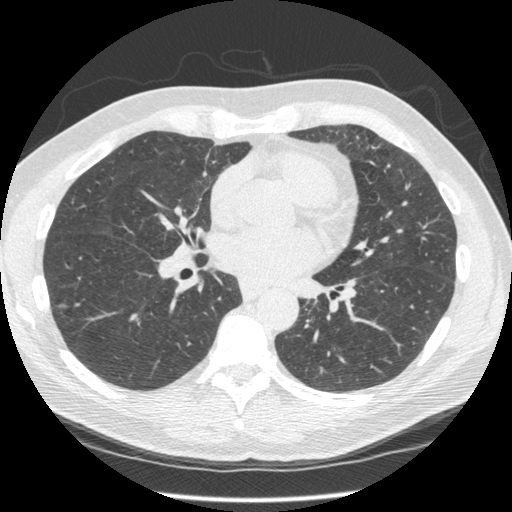
This is axial slice 243 of 545 (slice 1 is the lowest) of a chest CT; the image is 360 mm wide and the slice is 1.25 mm thick. Pulmonary nodule, outlined by all four readers, three of them on this slice. Box on this slice left=53, top=303, right=71, bottom=309, the union of the readers' outlines on this slice; longest diameter on this slice 8.4 mm on average over the three outlines (5.8–13.0 mm). The readers' prevailing ratings and who disagreed, for the whole nodule: texture 5/5 (solid) from all four readers; margin 4/5 by two of four readers; the rest gave 3/5 (one), 5/5 (circumscribed) (one); sphericity split among the readers: 2/5 (one), 3/5 (ovoid) (one), 4/5 (one), 5/5 (round) (one); calcification absent from all four readers; internal structure soft tissue from all four readers; subtlety 3/5 by two of four readers; the rest gave 4/5 (one), 5/5 (one); malignancy likelihood 3/5 by two of four readers; the rest gave 2/5 (one), 5/5 (one). Scale key (1–5): texture non-solid→solid, margin indistinct→circumscribed, sphericity linear→round, subtlety extremely subtle→obvious, malignancy likelihood highly unlikely→highly suspicious of cancer. Box edges are in pixels from the top-left corner of the image.
Scan settings: 120 kVp, STANDARD reconstruction kernel.